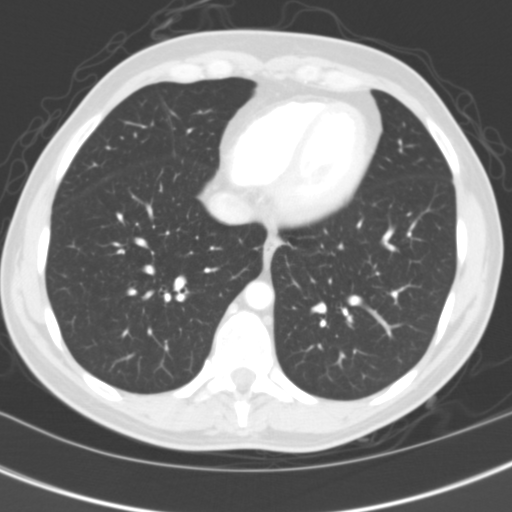
One axial slice (51 of 122, counting up from the lowest) of a chest CT acquired at 120 kVp with the B31f kernel; the image is 290 mm wide and the slice is 3.00 mm thick.
No nodule of 3 mm or larger was outlined by any of the four readers on this slice.